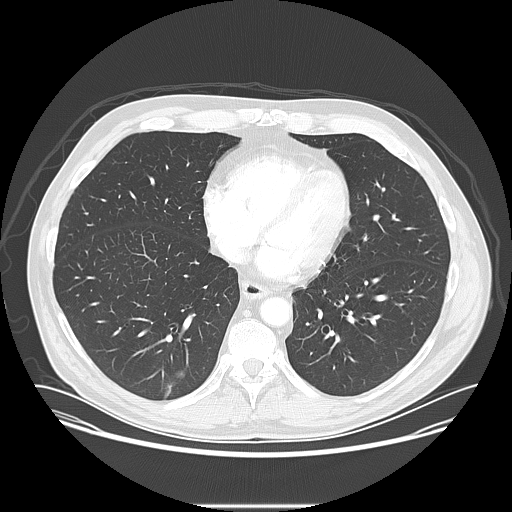
Slice 51/141 of a chest CT, counting up from the lowest; image width 420 mm, slice thickness 2.50 mm. Pulmonary nodule, outlined by all four readers, three of them on this slice. Box on this slice left=175, top=369, right=186, bottom=379, the union of the readers' outlines on this slice; longest diameter on this slice 9.2–10.0 mm across the three outlines. The readers' ratings, as ranges where they differ, for the whole nodule: texture 5/5 (solid), all four readers agreeing; margin from 4/5 to 5/5 (circumscribed) across the four readers; sphericity from 3/5 (ovoid) to 4/5 across the four readers; calcification absent from all four readers; internal structure soft tissue from all four readers; subtlety rated between 4 and 5 out of 5 by the four readers; malignancy likelihood rated between 3 and 5 out of 5 by the four readers. Scale key (1–5): texture non-solid→solid, margin indistinct→circumscribed, sphericity linear→round, subtlety extremely subtle→obvious, malignancy likelihood highly unlikely→highly suspicious of cancer. Box edges are in pixels from the top-left corner of the image.
Scan settings: 120 kVp, LUNG reconstruction kernel.